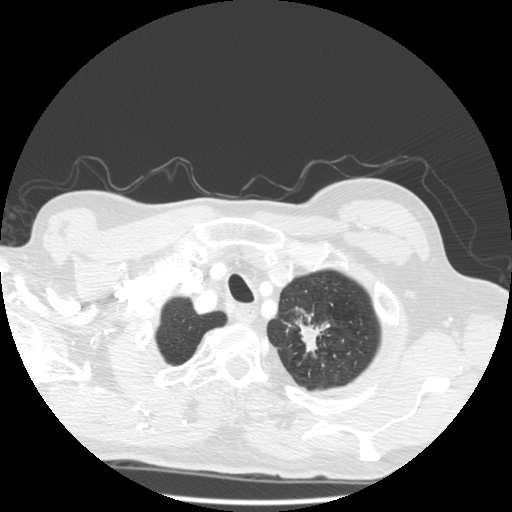
Axial chest CT slice 460 of 501 (counted from the lowest slice); 1.25 mm thick, image width 360 mm. Pulmonary nodule, outlined by three of the four readers. Box on this slice left=294, top=307, right=330, bottom=358, the union of the readers' outlines on this slice; longest diameter on this slice 28.2 mm on average over the three outlines (20.8–38.8 mm). Ratings, by the readers' most common answer with dissent counted, for the whole nodule: texture 5/5 (solid) by two of three readers; the rest gave 4/5 (one); margin split among the readers: 1/5 (indistinct) (one), 3/5 (one), 5/5 (circumscribed) (one); sphericity split among the readers: 2/5 (one), 3/5 (ovoid) (one), 5/5 (round) (one); calcification absent from all three readers; internal structure soft tissue, all three readers agreeing; subtlety 5/5, all three readers agreeing; malignancy likelihood 5/5 by two of three readers; the rest gave 4/5 (one). Scale key (1–5): texture non-solid→solid, margin indistinct→circumscribed, sphericity linear→round, subtlety extremely subtle→obvious, malignancy likelihood highly unlikely→highly suspicious of cancer. Box edges are in pixels from the top-left corner of the image.
Scan settings: 140 kVp, STANDARD reconstruction kernel.